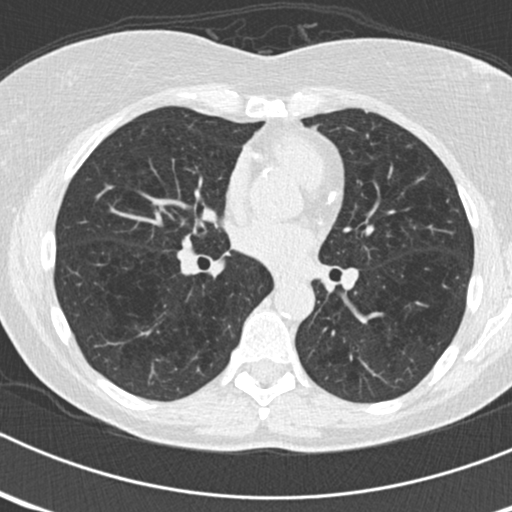
Slice 88/176 of a chest CT, counting up from the lowest; image width 300 mm, slice thickness 2.00 mm. No nodule 3 mm or larger was outlined here by any reader.
Tube voltage 120 kVp; convolution kernel B30f.